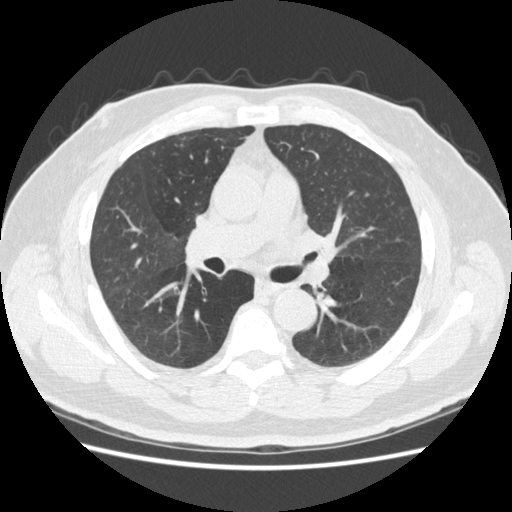
Chest CT, axial plane, 120 kVp, kernel STANDARD. Slice 260/465 from the bottom of the scan; thickness 1.25 mm; image width 360 mm.
Pulmonary nodule outlined by one of the four readers; box left=127, top=288, right=130, bottom=294 (that reader's outline on this slice); longest diameter on this slice 4.4 mm. That reader's ratings, for the whole nodule: texture 5/5 (solid); margin 5/5 (circumscribed); sphericity 4/5; calcification absent; internal structure soft tissue; subtlety 4/5; malignancy likelihood 2/5. Scale key (1–5): texture non-solid→solid, margin indistinct→circumscribed, sphericity linear→round, subtlety extremely subtle→obvious, malignancy likelihood highly unlikely→highly suspicious of cancer. Box edges are in pixels from the top-left corner of the image.